Chest CT, axial plane, 120 kVp, kernel B31f. Slice 74/117 from the bottom of the scan; thickness 3.00 mm; image width 399 mm.
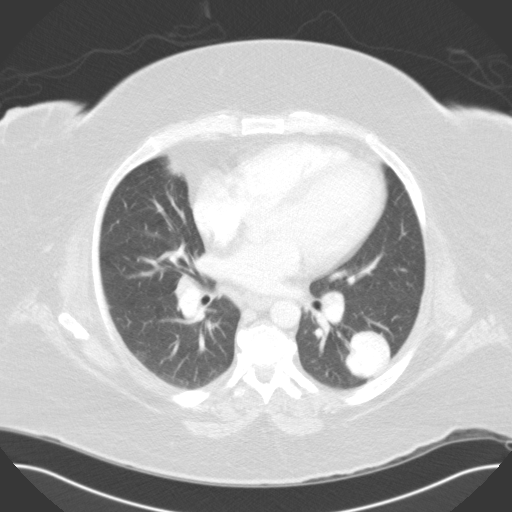
Pulmonary nodule at left=345, top=332, right=389, bottom=378 (box = the union of the readers' outlines on this slice), outlined by two of the four readers; median longest diameter on this slice 38.4 mm (readers' outlines 37.8–39.0 mm). Median ratings and the readers' spread, for the whole nodule: texture 5/5 (solid) from both readers; margin 5/5 (circumscribed), both readers agreeing; sphericity 5/5 (round) from both readers; calcification split among the readers: laminated calcification (one), absent (one); internal structure soft tissue from both readers; subtlety 5/5 from both readers; median malignancy likelihood 2.5/5 (readers ranged 2–3). Scale key (1–5): texture non-solid→solid, margin indistinct→circumscribed, sphericity linear→round, subtlety extremely subtle→obvious, malignancy likelihood highly unlikely→highly suspicious of cancer. Box edges are in pixels from the top-left corner of the image.